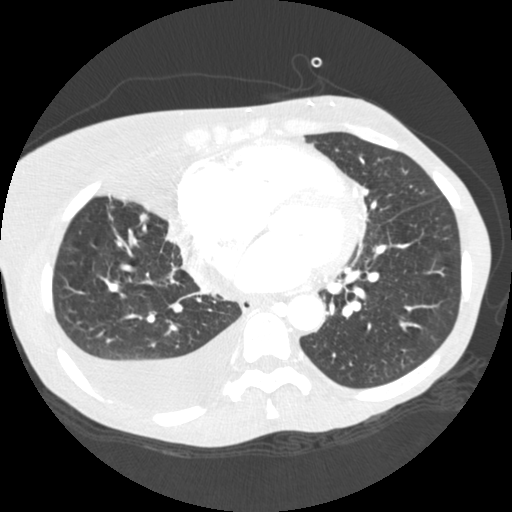
Axial slice 97 of 238 of a chest CT (slice 1 is the lowest), reconstructed with the STANDARD kernel at 120 kVp; 1.25 mm slice thickness and 320 mm image width.
Pulmonary nodule at left=140, top=213, right=148, bottom=221 (box = the union of the readers' outlines on this slice), outlined by two of the four readers; longest diameter on this slice 5.5 mm on average over the two outlines (5.2–5.8 mm). The readers' prevailing ratings and who disagreed, for the whole nodule: texture split among the readers: 4/5 (one), 5/5 (solid) (one); margin split among the readers: 3/5 (one), 4/5 (one); sphericity 4/5 from both readers; calcification absent, both readers agreeing; internal structure soft tissue, both readers agreeing; subtlety split among the readers: 2/5 (one), 5/5 (one); malignancy likelihood 3/5 from both readers. Scale key (1–5): texture non-solid→solid, margin indistinct→circumscribed, sphericity linear→round, subtlety extremely subtle→obvious, malignancy likelihood highly unlikely→highly suspicious of cancer. Box edges are in pixels from the top-left corner of the image.